Axial chest CT slice 396 of 633 (counted from the lowest slice); tube voltage 120 kVp, convolution kernel B30f; slices 0.60 mm thick, image width 277 mm.
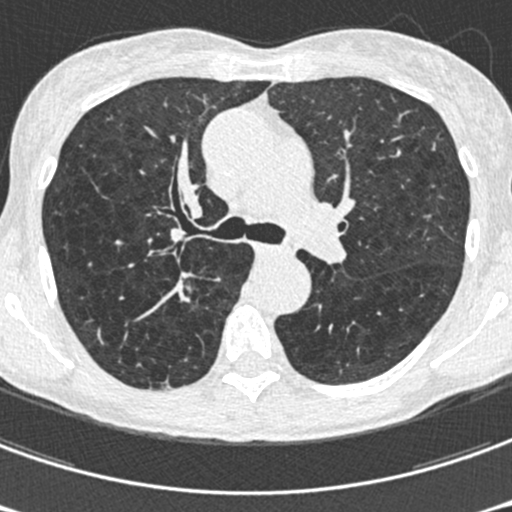
Pulmonary nodule, outlined by all four readers, two of them on this slice. Box on this slice left=185, top=284, right=192, bottom=294, the union of the readers' outlines on this slice; longest diameter on this slice 5.2 mm on average over the two outlines (4.5–5.9 mm). The readers' prevailing ratings and who disagreed, for the whole nodule: texture 5/5 (solid) from all four readers; margin 2/5 by two of four readers; the rest gave 1/5 (indistinct) (one), 3/5 (one); sphericity 3/5 (ovoid) by two of four readers; the rest gave 2/5 (one), 4/5 (one); calcification absent from all four readers; internal structure soft tissue, all four readers agreeing; subtlety 5/5 by three of four readers; the rest gave 4/5 (one); most readers (three of four) put malignancy likelihood at 5/5, others 4/5 (one). Scale key (1–5): texture non-solid→solid, margin indistinct→circumscribed, sphericity linear→round, subtlety extremely subtle→obvious, malignancy likelihood highly unlikely→highly suspicious of cancer. Box edges are in pixels from the top-left corner of the image.